Axial slice 312 of 400 of a chest CT (slice 1 is the lowest), reconstructed with the C kernel at 120 kVp; 1.50 mm slice thickness and 270 mm image width.
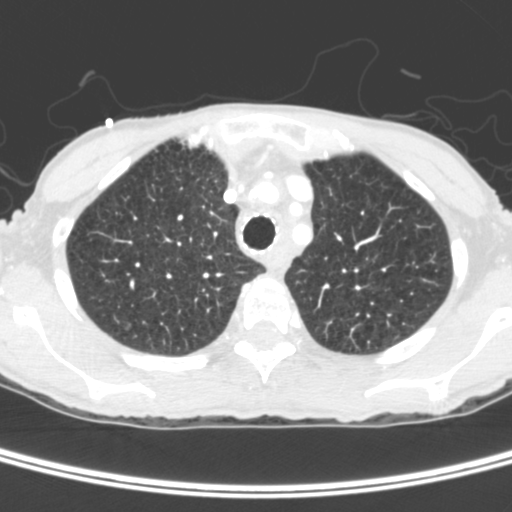
Pulmonary nodule, outlined by three of the four readers. Box on this slice left=125, top=322, right=131, bottom=331, the union of the readers' outlines on this slice; longest diameter on this slice 4.8 mm on average over the three outlines (4.3–5.2 mm). The readers' prevailing ratings and who disagreed, for the whole nodule: most readers (two of three) put texture at 5/5 (solid), others 3/5 (part-solid) (one); margin 4/5, all three readers agreeing; most readers (two of three) put sphericity at 5/5 (round), others 4/5 (one); calcification absent from all three readers; internal structure soft tissue by two of three readers, air (one); subtlety 5/5 from all three readers; most readers (two of three) put malignancy likelihood at 5/5, others 4/5 (one). Scale key (1–5): texture non-solid→solid, margin indistinct→circumscribed, sphericity linear→round, subtlety extremely subtle→obvious, malignancy likelihood highly unlikely→highly suspicious of cancer. Box edges are in pixels from the top-left corner of the image.